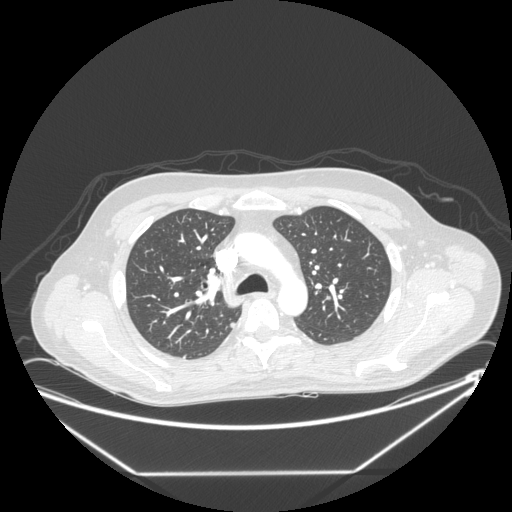
Axial slice 166 of 246 of a chest CT (slice 1 is the lowest), reconstructed with the STANDARD kernel at 120 kVp; 1.25 mm slice thickness and 440 mm image width.
Pulmonary nodule outlined by three of the four readers; box left=229, top=321, right=236, bottom=328 (the union of the readers' outlines on this slice); median longest diameter on this slice 6.9 mm (readers' outlines 5.8–6.9 mm). Median ratings and the readers' spread, for the whole nodule: texture 5/5 (solid) from all three readers; median margin 5/5 (circumscribed) (readers ranged 4/5 to 5/5 (circumscribed)); median sphericity 5/5 (round) (readers ranged 4/5 to 5/5 (round)); calcification absent, all three readers agreeing; internal structure soft tissue from all three readers; subtlety 3/5, all three readers agreeing; malignancy likelihood 3/5 from all three readers. Scale key (1–5): texture non-solid→solid, margin indistinct→circumscribed, sphericity linear→round, subtlety extremely subtle→obvious, malignancy likelihood highly unlikely→highly suspicious of cancer. Box edges are in pixels from the top-left corner of the image.